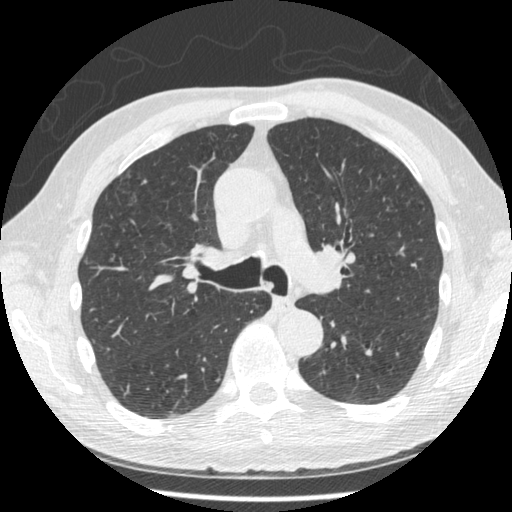
Axial chest CT slice 303 of 481 (counted from the lowest slice); tube voltage 120 kVp, convolution kernel STANDARD; slices 1.25 mm thick, image width 340 mm.
Pulmonary nodule, outlined by one of the four readers. Box on this slice left=84, top=260, right=88, bottom=265, that reader's outline on this slice; longest diameter on this slice 3.9 mm. That reader's ratings, for the whole nodule: texture 4/5; margin 5/5 (circumscribed); sphericity 4/5; calcification absent; internal structure soft tissue; subtlety 4/5; malignancy likelihood 4/5. Scale key (1–5): texture non-solid→solid, margin indistinct→circumscribed, sphericity linear→round, subtlety extremely subtle→obvious, malignancy likelihood highly unlikely→highly suspicious of cancer. Box edges are in pixels from the top-left corner of the image.